Chest CT, axial plane, 120 kVp, kernel B. Slice 517/590 from the bottom of the scan; thickness 0.90 mm; image width 321 mm.
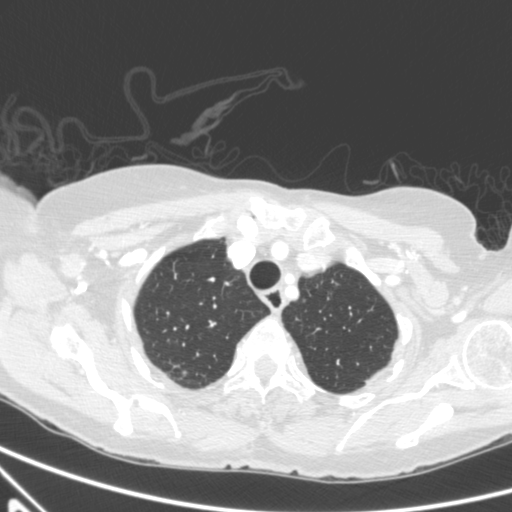
Pulmonary nodule at left=181, top=370, right=187, bottom=376 (box = the union of the readers' outlines on this slice), outlined by three of the four readers; the three outlines give a longest diameter on this slice between 2.3 and 4.9 mm. Ratings across the readers, for the whole nodule: texture from 4/5 to 5/5 (solid) across the three readers; margin from 3/5 to 5/5 (circumscribed) across the three readers; sphericity from 3/5 (ovoid) to 5/5 (round) across the three readers; calcification absent from all three readers; internal structure soft tissue from all three readers; subtlety 3/5, all three readers agreeing; malignancy likelihood rated between 2 and 3 out of 5 by the three readers. Scale key (1–5): texture non-solid→solid, margin indistinct→circumscribed, sphericity linear→round, subtlety extremely subtle→obvious, malignancy likelihood highly unlikely→highly suspicious of cancer. Box edges are in pixels from the top-left corner of the image.